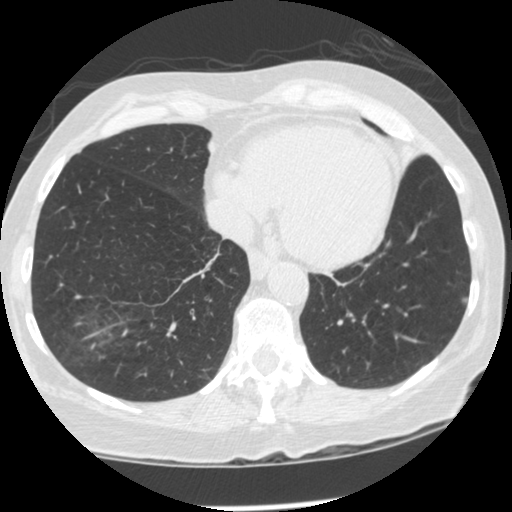
One axial slice (113 of 474, counting up from the lowest) of a chest CT acquired at 120 kVp with the STANDARD kernel; the image is 320 mm wide and the slice is 1.25 mm thick.
Pulmonary nodule at left=461, top=297, right=468, bottom=304 (box = the union of the readers' outlines on this slice), outlined by three of the four readers; median longest diameter on this slice 4.6 mm (readers' outlines 4.5–4.9 mm). Ratings, median across the readers with their spread, for the whole nodule: texture 4/5 at the median of three readers, spread 4/5 to 5/5 (solid); median margin 4/5 (readers ranged 3/5 to 5/5 (circumscribed)); median sphericity 3/5 (ovoid) (readers ranged 2/5 to 4/5); calcification absent from all three readers; internal structure soft tissue from all three readers; median subtlety 4/5 (readers ranged 3–5); malignancy likelihood 2/5 at the median of three readers, spread 2–3. Scale key (1–5): texture non-solid→solid, margin indistinct→circumscribed, sphericity linear→round, subtlety extremely subtle→obvious, malignancy likelihood highly unlikely→highly suspicious of cancer. Box edges are in pixels from the top-left corner of the image.